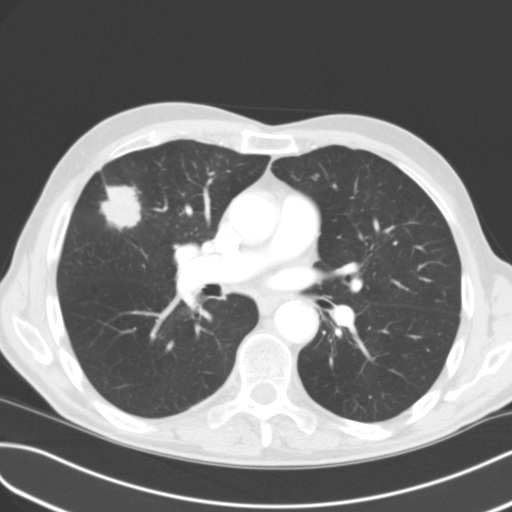
Axial chest CT slice 62 of 114 (counted from the lowest slice); 3.00 mm thick, image width 353 mm. Pulmonary nodule at left=99, top=185, right=142, bottom=233 (box = the union of the readers' outlines on this slice), outlined by all four readers; the four outlines give a longest diameter on this slice between 34.1 and 36.5 mm. Ratings across the readers, for the whole nodule: texture from 4/5 to 5/5 (solid) across the four readers; margin from 3/5 to 5/5 (circumscribed) across the four readers; sphericity from 3/5 (ovoid) to 4/5 across the four readers; calcification absent, all four readers agreeing; internal structure soft tissue, all four readers agreeing; subtlety 5/5 from all four readers; malignancy likelihood 3–5/5 (the readers disagree). Scale key (1–5): texture non-solid→solid, margin indistinct→circumscribed, sphericity linear→round, subtlety extremely subtle→obvious, malignancy likelihood highly unlikely→highly suspicious of cancer. Box edges are in pixels from the top-left corner of the image.
Tube voltage 120 kVp; convolution kernel B31f.